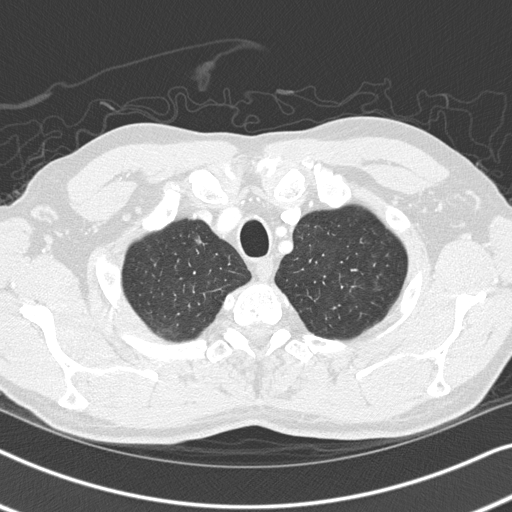
Slice 286/326 of a chest CT, counting up from the lowest; image width 330 mm, slice thickness 1.00 mm. Pulmonary nodule, outlined by three of the four readers. Box on this slice left=194, top=236, right=202, bottom=245, the union of the readers' outlines on this slice; longest diameter on this slice 4.8 mm on average over the three outlines (4.1–5.3 mm). The readers' prevailing ratings and who disagreed, for the whole nodule: most readers (two of three) put texture at 3/5 (part-solid), others 5/5 (solid) (one); margin split among the readers: 1/5 (indistinct) (one), 2/5 (one), 5/5 (circumscribed) (one); most readers (two of three) put sphericity at 4/5, others 5/5 (round) (one); calcification absent, all three readers agreeing; internal structure soft tissue from all three readers; subtlety 3/5, all three readers agreeing; malignancy likelihood 2/5 by two of three readers; the rest gave 3/5 (one). Scale key (1–5): texture non-solid→solid, margin indistinct→circumscribed, sphericity linear→round, subtlety extremely subtle→obvious, malignancy likelihood highly unlikely→highly suspicious of cancer. Box edges are in pixels from the top-left corner of the image.
Tube voltage 120 kVp; convolution kernel B45f.